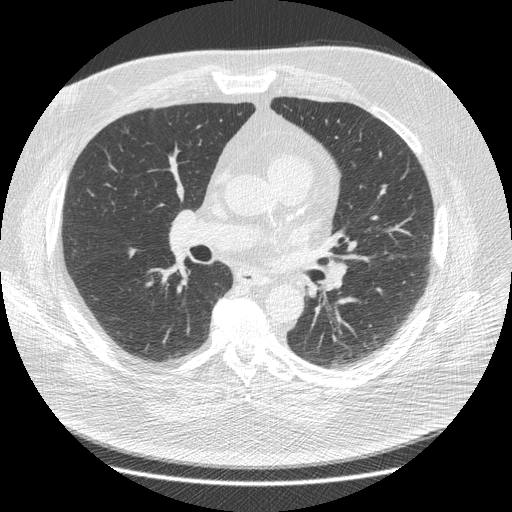
Axial chest CT slice 224 of 426 (counted from the lowest slice); 1.25 mm thick, image width 380 mm. Pulmonary nodule, outlined by two of the four readers. Box on this slice left=127, top=247, right=137, bottom=258, the union of the readers' outlines on this slice; median longest diameter on this slice 8.2 mm (readers' outlines 7.9–8.5 mm). Ratings, median across the readers with their spread, for the whole nodule: texture 5/5 (solid), both readers agreeing; margin 4.5/5 at the median of two readers, spread 4/5 to 5/5 (circumscribed); sphericity 3/5 (ovoid), both readers agreeing; calcification absent, both readers agreeing; internal structure soft tissue, both readers agreeing; subtlety 3/5, both readers agreeing; malignancy likelihood 2/5, both readers agreeing. Scale key (1–5): texture non-solid→solid, margin indistinct→circumscribed, sphericity linear→round, subtlety extremely subtle→obvious, malignancy likelihood highly unlikely→highly suspicious of cancer. Box edges are in pixels from the top-left corner of the image.
Scan settings: 120 kVp, STANDARD reconstruction kernel.